Axial slice 127 of 141 of a chest CT (slice 1 is the lowest), reconstructed with the STANDARD kernel at 120 kVp; 2.50 mm slice thickness and 300 mm image width.
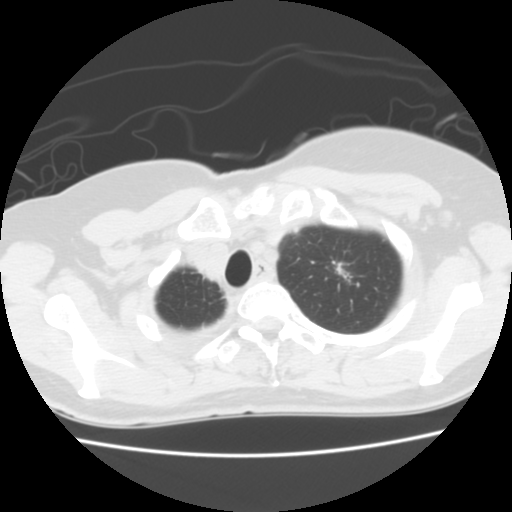
Pulmonary nodule at left=333, top=262, right=352, bottom=285 (box = the union of the readers' outlines on this slice), outlined by all four readers, three of them on this slice; median longest diameter on this slice 14.6 mm (readers' outlines 14.5–16.1 mm). Ratings, median across the readers with their spread, for the whole nodule: median texture 4/5 (readers ranged 4/5 to 5/5 (solid)); margin 3/5 at the median of four readers, spread 2/5 to 4/5; median sphericity 3.5/5 (readers ranged 3/5 (ovoid) to 5/5 (round)); calcification absent, all four readers agreeing; internal structure soft tissue, all four readers agreeing; subtlety 5/5 from all four readers; median malignancy likelihood 4.5/5 (readers ranged 4–5). Scale key (1–5): texture non-solid→solid, margin indistinct→circumscribed, sphericity linear→round, subtlety extremely subtle→obvious, malignancy likelihood highly unlikely→highly suspicious of cancer. Box edges are in pixels from the top-left corner of the image.